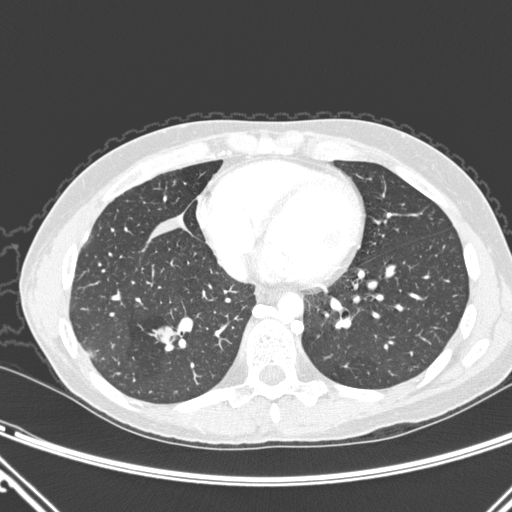
Axial chest CT slice 97 of 290 (counted from the lowest slice); 1.00 mm thick, image width 339 mm. Pulmonary nodule at left=150, top=324, right=182, bottom=344 (box = the union of the readers' outlines on this slice), outlined by all four readers; longest diameter on this slice 17.1 mm on average over the four outlines (13.6–19.3 mm). Ratings, by the readers' most common answer with dissent counted, for the whole nodule: texture 5/5 (solid) from all four readers; margin split among the readers: 4/5 (two), 5/5 (circumscribed) (two); sphericity 4/5 by two of four readers; the rest gave 2/5 (one), 5/5 (round) (one); calcification absent, all four readers agreeing; internal structure soft tissue from all four readers; subtlety 5/5, all four readers agreeing; malignancy likelihood 5/5 by two of four readers; the rest gave 3/5 (one), 4/5 (one). Scale key (1–5): texture non-solid→solid, margin indistinct→circumscribed, sphericity linear→round, subtlety extremely subtle→obvious, malignancy likelihood highly unlikely→highly suspicious of cancer. Box edges are in pixels from the top-left corner of the image.
Scan settings: 120 kVp, D reconstruction kernel.